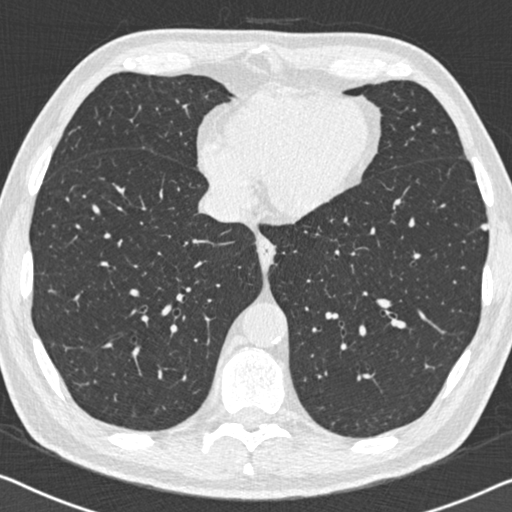
One axial slice (217 of 558, counting up from the lowest) of a chest CT acquired at 120 kVp with the B30f kernel; the image is 332 mm wide and the slice is 0.75 mm thick.
Pulmonary nodule, outlined by two of the four readers. Box on this slice left=480, top=223, right=489, bottom=231, the union of the readers' outlines on this slice; longest diameter on this slice 6.0 mm on average over the two outlines (5.6–6.4 mm). The readers' prevailing ratings and who disagreed, for the whole nodule: texture split among the readers: 4/5 (one), 5/5 (solid) (one); margin 4/5, both readers agreeing; sphericity split among the readers: 4/5 (one), 5/5 (round) (one); calcification absent, both readers agreeing; internal structure soft tissue, both readers agreeing; subtlety split among the readers: 3/5 (one), 5/5 (one); malignancy likelihood split among the readers: 2/5 (one), 3/5 (one). Scale key (1–5): texture non-solid→solid, margin indistinct→circumscribed, sphericity linear→round, subtlety extremely subtle→obvious, malignancy likelihood highly unlikely→highly suspicious of cancer. Box edges are in pixels from the top-left corner of the image.